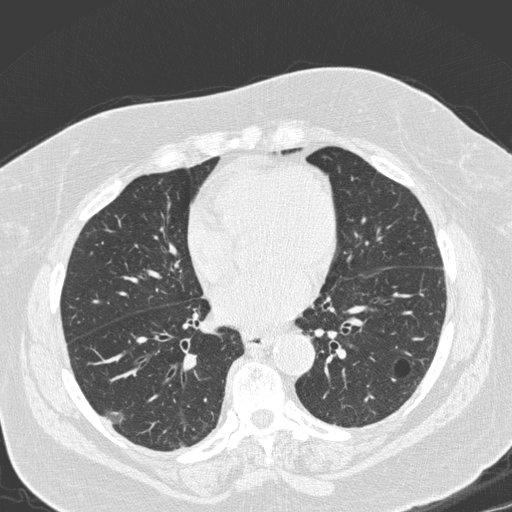
Axial chest CT slice 100 of 280 (counted from the lowest slice); tube voltage 120 kVp, convolution kernel D; slices 1.00 mm thick, image width 341 mm.
Pulmonary nodule, outlined by two of the four readers. Box on this slice left=104, top=408, right=124, bottom=424, the union of the readers' outlines on this slice; median longest diameter on this slice 13.8 mm (readers' outlines 12.4–15.2 mm). Median ratings and the readers' spread, for the whole nodule: texture 1/5 (non-solid), both readers agreeing; margin 2/5 from both readers; median sphericity 4/5 (readers ranged 3/5 (ovoid) to 5/5 (round)); calcification absent from both readers; internal structure soft tissue from both readers; subtlety 2.5/5 at the median of two readers, spread 1–4; median malignancy likelihood 2.5/5 (readers ranged 2–3). Scale key (1–5): texture non-solid→solid, margin indistinct→circumscribed, sphericity linear→round, subtlety extremely subtle→obvious, malignancy likelihood highly unlikely→highly suspicious of cancer. Box edges are in pixels from the top-left corner of the image.